Chest CT, axial plane, 120 kVp, kernel B31f. Slice 46/125 from the bottom of the scan; thickness 3.00 mm; image width 374 mm.
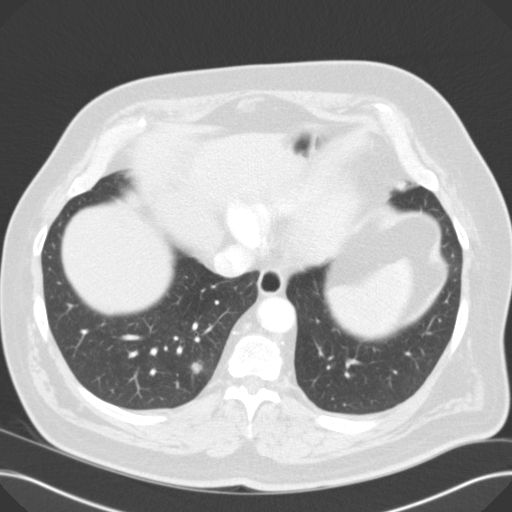
Pulmonary nodule, outlined by three of the four readers. Box on this slice left=190, top=361, right=204, bottom=374, the union of the readers' outlines on this slice; longest diameter on this slice 10.0 mm on average over the three outlines (8.2–11.2 mm). The readers' prevailing ratings and who disagreed, for the whole nodule: texture split among the readers: 2/5 (one), 3/5 (part-solid) (one), 5/5 (solid) (one); most readers (two of three) put margin at 2/5, others 3/5 (one); most readers (two of three) put sphericity at 5/5 (round), others 4/5 (one); calcification absent, all three readers agreeing; internal structure soft tissue, all three readers agreeing; subtlety split among the readers: 3/5 (one), 4/5 (one), 5/5 (one); most readers (two of three) put malignancy likelihood at 3/5, others 4/5 (one). Scale key (1–5): texture non-solid→solid, margin indistinct→circumscribed, sphericity linear→round, subtlety extremely subtle→obvious, malignancy likelihood highly unlikely→highly suspicious of cancer. Box edges are in pixels from the top-left corner of the image.